Axial chest CT slice 77 of 133 (counted from the lowest slice); tube voltage 140 kVp, convolution kernel STANDARD; slices 2.50 mm thick, image width 400 mm.
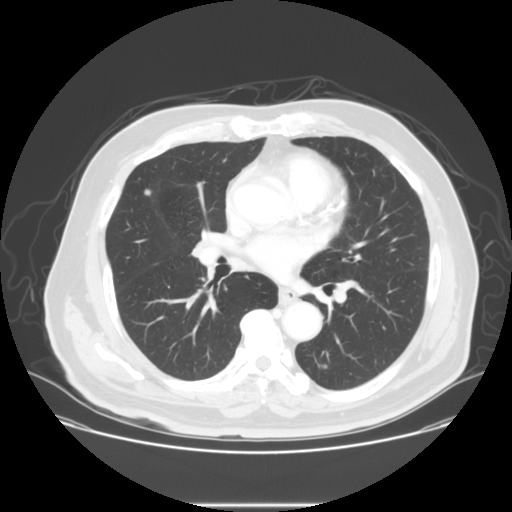
Pulmonary nodule, outlined by all four readers. Box on this slice left=143, top=188, right=152, bottom=196, the union of the readers' outlines on this slice; median longest diameter on this slice 7.0 mm (readers' outlines 6.3–7.2 mm). Median ratings and the readers' spread, for the whole nodule: median texture 5/5 (solid) (readers ranged 4/5 to 5/5 (solid)); margin 4.5/5 at the median of four readers, spread 3/5 to 5/5 (circumscribed); median sphericity 4.5/5 (readers ranged 3/5 (ovoid) to 5/5 (round)); calcification absent, all four readers agreeing; internal structure soft tissue from all four readers; subtlety 3.5/5 at the median of four readers, spread 3–5; malignancy likelihood 2.5/5 at the median of four readers, spread 2–3. Scale key (1–5): texture non-solid→solid, margin indistinct→circumscribed, sphericity linear→round, subtlety extremely subtle→obvious, malignancy likelihood highly unlikely→highly suspicious of cancer. Box edges are in pixels from the top-left corner of the image.